Axial slice 101 of 133 of a chest CT (slice 1 is the lowest), reconstructed with the STANDARD kernel at 120 kVp; 2.50 mm slice thickness and 320 mm image width.
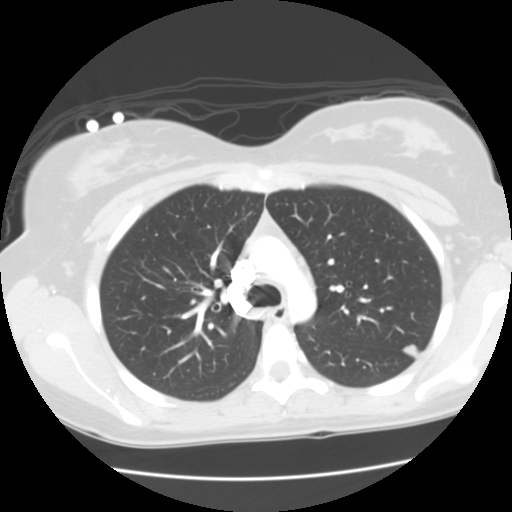
Pulmonary nodule, outlined by one of the four readers. Box on this slice left=403, top=345, right=419, bottom=359, that reader's outline on this slice; longest diameter on this slice 10.3 mm. That reader's ratings, for the whole nodule: texture 5/5 (solid); margin 4/5; sphericity 3/5 (ovoid); calcification absent; internal structure soft tissue; subtlety 5/5; malignancy likelihood 3/5. Scale key (1–5): texture non-solid→solid, margin indistinct→circumscribed, sphericity linear→round, subtlety extremely subtle→obvious, malignancy likelihood highly unlikely→highly suspicious of cancer. Box edges are in pixels from the top-left corner of the image.